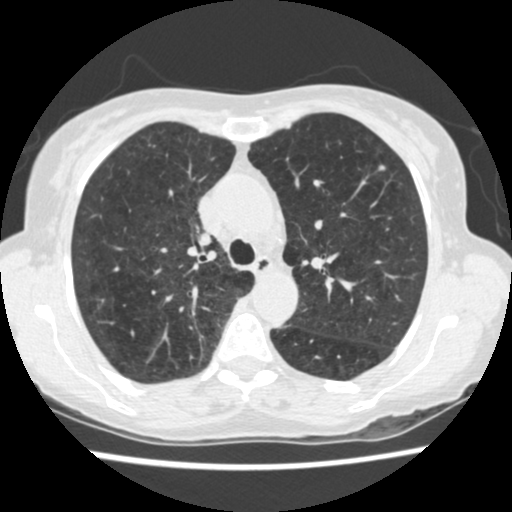
Chest CT, axial plane, 120 kVp, kernel STANDARD. Slice 377/541 from the bottom of the scan; thickness 1.25 mm; image width 300 mm.
Pulmonary nodule, outlined by all four readers. Box on this slice left=377, top=164, right=386, bottom=172, the union of the readers' outlines on this slice; median longest diameter on this slice 5.2 mm (readers' outlines 4.6–6.0 mm). Ratings, median across the readers with their spread, for the whole nodule: median texture 5/5 (solid) (readers ranged 4/5 to 5/5 (solid)); median margin 4/5 (readers ranged 4/5 to 5/5 (circumscribed)); sphericity 3/5 (ovoid) at the median of four readers, spread 2/5 to 5/5 (round); calcification: absent (three), central calcification (one); internal structure soft tissue, all four readers agreeing; median subtlety 3.5/5 (readers ranged 3–5); malignancy likelihood 2.5/5 at the median of four readers, spread 1–4. Scale key (1–5): texture non-solid→solid, margin indistinct→circumscribed, sphericity linear→round, subtlety extremely subtle→obvious, malignancy likelihood highly unlikely→highly suspicious of cancer. Box edges are in pixels from the top-left corner of the image.